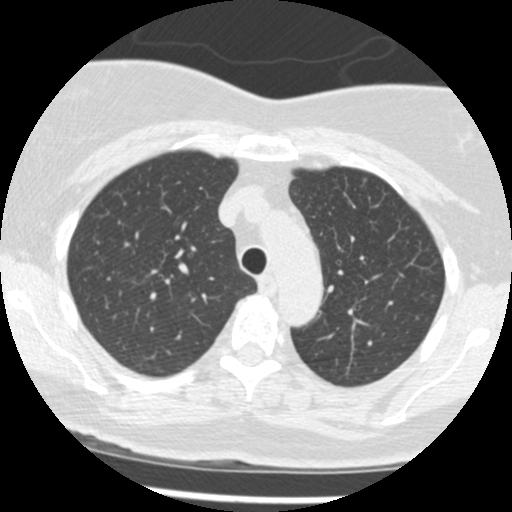
Axial chest CT slice 339 of 433 (counted from the lowest slice); 1.25 mm thick, image width 280 mm. Pulmonary nodule at left=363, top=178, right=367, bottom=182 (box = that reader's outline on this slice), outlined by one of the four readers; longest diameter on this slice 3.1 mm. Ratings by that reader, for the whole nodule: texture 5/5 (solid); margin 5/5 (circumscribed); sphericity 4/5; calcification solid calcification; internal structure soft tissue; subtlety 5/5; malignancy likelihood 3/5. Scale key (1–5): texture non-solid→solid, margin indistinct→circumscribed, sphericity linear→round, subtlety extremely subtle→obvious, malignancy likelihood highly unlikely→highly suspicious of cancer. Box edges are in pixels from the top-left corner of the image.
Tube voltage 120 kVp; convolution kernel STANDARD.